Chest CT, axial plane, 120 kVp, kernel STANDARD. Slice 123/258 from the bottom of the scan; thickness 1.25 mm; image width 440 mm.
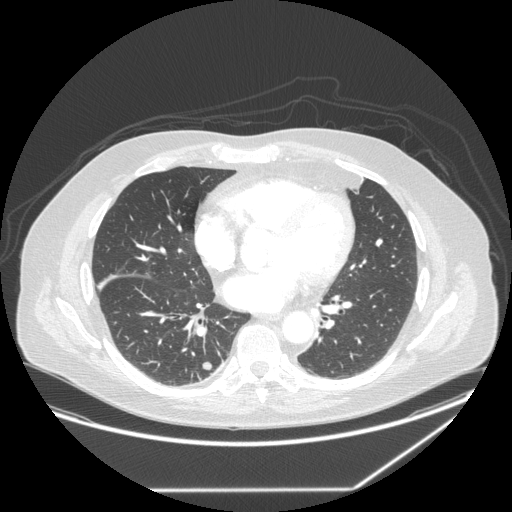
Pulmonary nodule outlined by all four readers; box left=201, top=361, right=212, bottom=370 (the union of the readers' outlines on this slice); the four outlines give a longest diameter on this slice between 7.7 and 10.4 mm. Ratings across the readers, for the whole nodule: texture 5/5 (solid) from all four readers; margin from 4/5 to 5/5 (circumscribed) across the four readers; sphericity from 4/5 to 5/5 (round) across the four readers; calcification absent from all four readers; internal structure soft tissue from all four readers; subtlety rated between 3 and 5 out of 5 by the four readers; malignancy likelihood 2–4/5 (the readers disagree). Scale key (1–5): texture non-solid→solid, margin indistinct→circumscribed, sphericity linear→round, subtlety extremely subtle→obvious, malignancy likelihood highly unlikely→highly suspicious of cancer. Box edges are in pixels from the top-left corner of the image.